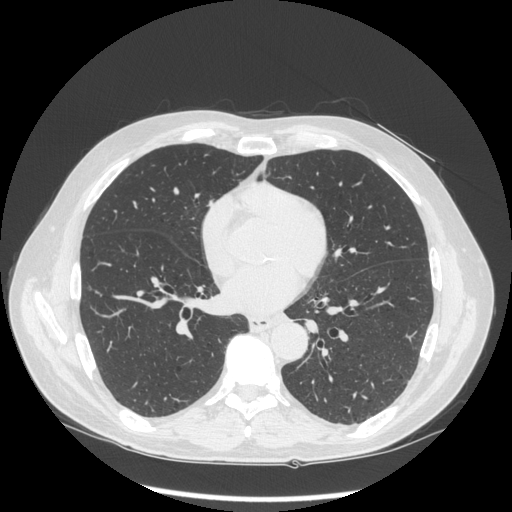
Axial chest CT slice 129 of 297 (counted from the lowest slice); 1.25 mm thick, image width 403 mm. Pulmonary nodule at left=88, top=285, right=92, bottom=292 (box = the union of the readers' outlines on this slice), outlined by all four readers, three of them on this slice; median longest diameter on this slice 4.5 mm (readers' outlines 3.5–5.0 mm). Median ratings and the readers' spread, for the whole nodule: texture 1.5/5 at the median of four readers, spread 1/5 (non-solid) to 3/5 (part-solid); margin 2.5/5 at the median of four readers, spread 1/5 (indistinct) to 5/5 (circumscribed); sphericity 3.5/5 at the median of four readers, spread 3/5 (ovoid) to 5/5 (round); calcification absent from all four readers; internal structure soft tissue from all four readers; subtlety 3/5 at the median of four readers, spread 1–4; median malignancy likelihood 3/5 (readers ranged 2–4). Scale key (1–5): texture non-solid→solid, margin indistinct→circumscribed, sphericity linear→round, subtlety extremely subtle→obvious, malignancy likelihood highly unlikely→highly suspicious of cancer. Box edges are in pixels from the top-left corner of the image.
Acquired at 120 kVp and reconstructed with the STANDARD kernel.